Axial slice 129 of 238 of a chest CT (slice 1 is the lowest), reconstructed with the STANDARD kernel at 120 kVp; 1.25 mm slice thickness and 320 mm image width.
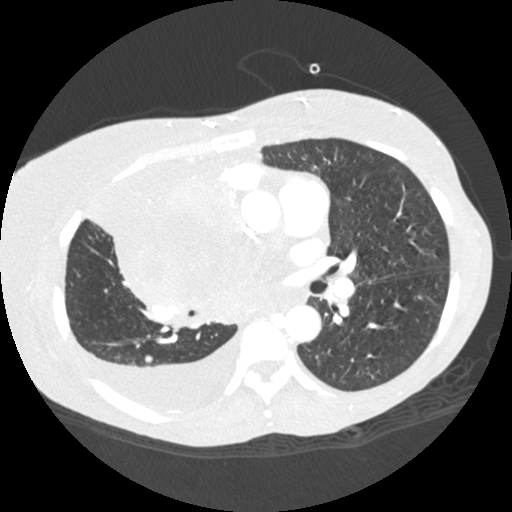
Pulmonary nodule, outlined by all four readers. Box on this slice left=145, top=355, right=153, bottom=364, the union of the readers' outlines on this slice; median longest diameter on this slice 5.8 mm (readers' outlines 5.3–5.9 mm). Ratings, median across the readers with their spread, for the whole nodule: texture 5/5 (solid), all four readers agreeing; margin 5/5 (circumscribed) at the median of four readers, spread 4/5 to 5/5 (circumscribed); sphericity 4.5/5 at the median of four readers, spread 3/5 (ovoid) to 5/5 (round); calcification absent, all four readers agreeing; internal structure soft tissue from all four readers; median subtlety 3.5/5 (readers ranged 3–5); malignancy likelihood 2.5/5 at the median of four readers, spread 2–3. Scale key (1–5): texture non-solid→solid, margin indistinct→circumscribed, sphericity linear→round, subtlety extremely subtle→obvious, malignancy likelihood highly unlikely→highly suspicious of cancer. Box edges are in pixels from the top-left corner of the image.